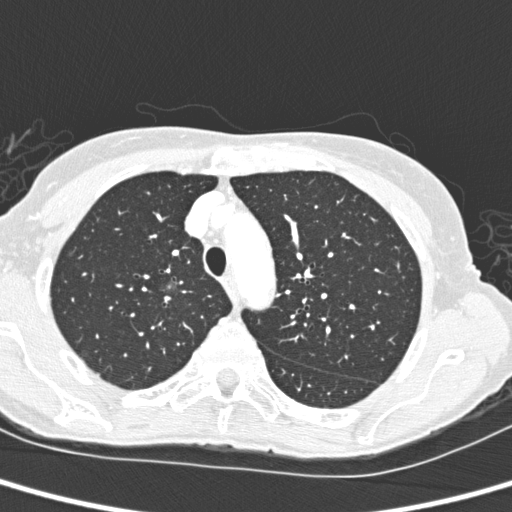
Axial chest CT slice 211 of 280 (counted from the lowest slice); tube voltage 120 kVp, convolution kernel D; slices 1.00 mm thick, image width 289 mm.
Two pulmonary nodules are outlined on this slice; from the image's left to its right: (1) Pulmonary nodule at left=67, top=250, right=72, bottom=256 (box = the union of the readers' outlines on this slice), outlined by two of the four readers; median longest diameter on this slice 3.2 mm (readers' outlines 2.4–4.1 mm). Median ratings and the readers' spread, for the whole nodule: texture 3/5 (part-solid) at the median of two readers, spread 1/5 (non-solid) to 5/5 (solid); margin 5/5 (circumscribed), both readers agreeing; sphericity 4.5/5 at the median of two readers, spread 4/5 to 5/5 (round); calcification absent from both readers; internal structure soft tissue from both readers; subtlety 2.5/5 at the median of two readers, spread 1–4; median malignancy likelihood 1.5/5 (readers ranged 1–2). (2) Pulmonary nodule outlined by all four readers, two of them on this slice; box left=168, top=285, right=171, bottom=290 (the union of the readers' outlines on this slice); median longest diameter on this slice 2.4 mm (readers' outlines 1.6–3.3 mm). Ratings, median across the readers with their spread, for the whole nodule: median texture 5/5 (solid) (readers ranged 4/5 to 5/5 (solid)); median margin 4.5/5 (readers ranged 4/5 to 5/5 (circumscribed)); sphericity 4.5/5 at the median of four readers, spread 3/5 (ovoid) to 5/5 (round); calcification absent, all four readers agreeing; internal structure soft tissue from all four readers; subtlety 4.5/5 at the median of four readers, spread 4–5; median malignancy likelihood 4.5/5 (readers ranged 2–5). Scale key (1–5): texture non-solid→solid, margin indistinct→circumscribed, sphericity linear→round, subtlety extremely subtle→obvious, malignancy likelihood highly unlikely→highly suspicious of cancer. Box edges are in pixels from the top-left corner of the image.